Axial slice 103 of 347 of a chest CT (slice 1 is the lowest), reconstructed with the B45f kernel at 120 kVp; 1.00 mm slice thickness and 320 mm image width.
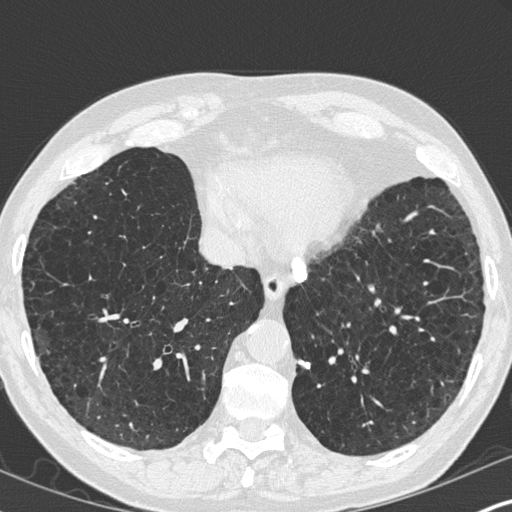
Pulmonary nodule at left=298, top=359, right=310, bottom=369 (box = the union of the readers' outlines on this slice), outlined by two of the four readers; longest diameter on this slice 8.8 mm on average over the two outlines (8.7–9.0 mm). Ratings, by the readers' most common answer with dissent counted, for the whole nodule: texture 5/5 (solid) from both readers; margin split among the readers: 4/5 (one), 5/5 (circumscribed) (one); sphericity split among the readers: 3/5 (ovoid) (one), 4/5 (one); calcification solid calcification, both readers agreeing; internal structure soft tissue from both readers; subtlety 5/5 from both readers; malignancy likelihood 1/5, both readers agreeing. Scale key (1–5): texture non-solid→solid, margin indistinct→circumscribed, sphericity linear→round, subtlety extremely subtle→obvious, malignancy likelihood highly unlikely→highly suspicious of cancer. Box edges are in pixels from the top-left corner of the image.